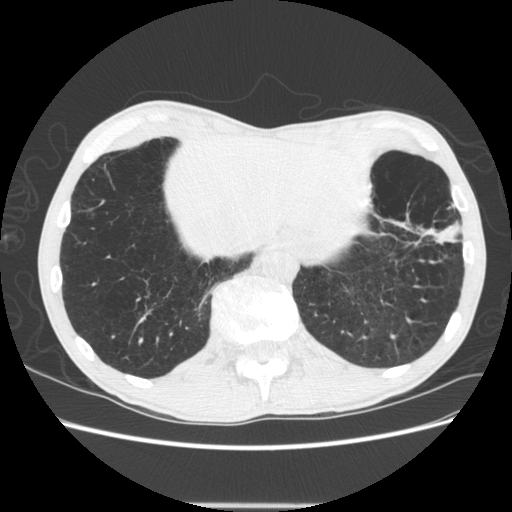
Axial slice 130 of 605 of a chest CT (slice 1 is the lowest), reconstructed with the STANDARD kernel at 120 kVp; 1.25 mm slice thickness and 360 mm image width.
Pulmonary nodule at left=436, top=222, right=458, bottom=245 (box = that reader's outline on this slice), outlined by one of the four readers; longest diameter on this slice 20.9 mm. That reader's ratings, for the whole nodule: texture 4/5; margin 4/5; sphericity 2/5; calcification absent; internal structure soft tissue; subtlety 5/5; malignancy likelihood 4/5. Scale key (1–5): texture non-solid→solid, margin indistinct→circumscribed, sphericity linear→round, subtlety extremely subtle→obvious, malignancy likelihood highly unlikely→highly suspicious of cancer. Box edges are in pixels from the top-left corner of the image.